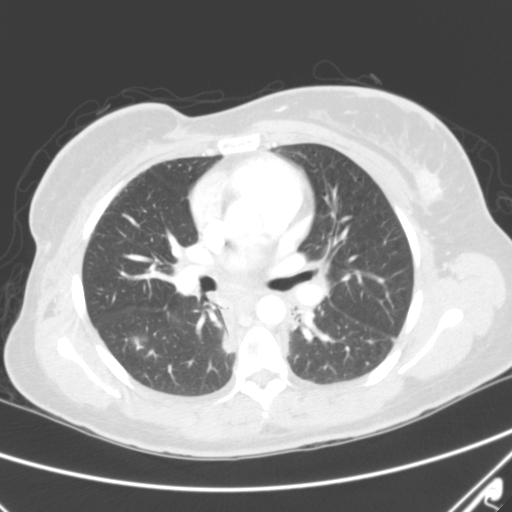
Axial slice 152 of 263 of a chest CT (slice 1 is the lowest), reconstructed with the B kernel at 120 kVp; 2.00 mm slice thickness and 340 mm image width.
Pulmonary nodule, outlined two times (the source holds three more outlines, not used). Box on this slice left=129, top=332, right=148, bottom=346, the union of the readers' outlines on this slice; median longest diameter on this slice 11.8 mm (readers' outlines 9.7–14.0 mm). Median ratings and the readers' spread, for the whole nodule: texture 2/5 at the median of two readers, spread 1/5 (non-solid) to 3/5 (part-solid); median margin 2.5/5 (readers ranged 2/5 to 3/5); median sphericity 3.5/5 (readers ranged 3/5 (ovoid) to 4/5); calcification absent from both readers; internal structure soft tissue from both readers; subtlety 3/5, both readers agreeing; malignancy likelihood 3/5 at the median of two readers, spread 2–4. Scale key (1–5): texture non-solid→solid, margin indistinct→circumscribed, sphericity linear→round, subtlety extremely subtle→obvious, malignancy likelihood highly unlikely→highly suspicious of cancer. Box edges are in pixels from the top-left corner of the image.